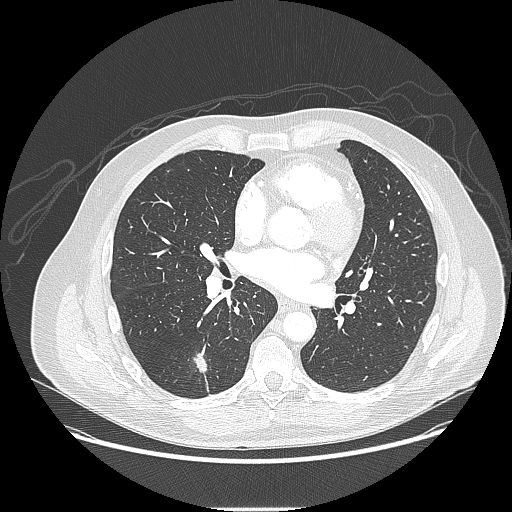
Axial slice 94 of 214 of a chest CT (slice 1 is the lowest), reconstructed with the LUNG kernel at 120 kVp; 1.25 mm slice thickness and 420 mm image width.
Pulmonary nodule, outlined by all four readers, three of them on this slice. Box on this slice left=193, top=352, right=208, bottom=374, the union of the readers' outlines on this slice; median longest diameter on this slice 16.7 mm (readers' outlines 16.6–18.2 mm). Ratings, median across the readers with their spread, for the whole nodule: texture 5/5 (solid) at the median of four readers, spread 4/5 to 5/5 (solid); median margin 4/5 (readers ranged 1/5 (indistinct) to 4/5); median sphericity 2.5/5 (readers ranged 2/5 to 3/5 (ovoid)); calcification absent from all four readers; internal structure soft tissue from all four readers; median subtlety 4.5/5 (readers ranged 4–5); median malignancy likelihood 4/5 (readers ranged 3–4). Scale key (1–5): texture non-solid→solid, margin indistinct→circumscribed, sphericity linear→round, subtlety extremely subtle→obvious, malignancy likelihood highly unlikely→highly suspicious of cancer. Box edges are in pixels from the top-left corner of the image.